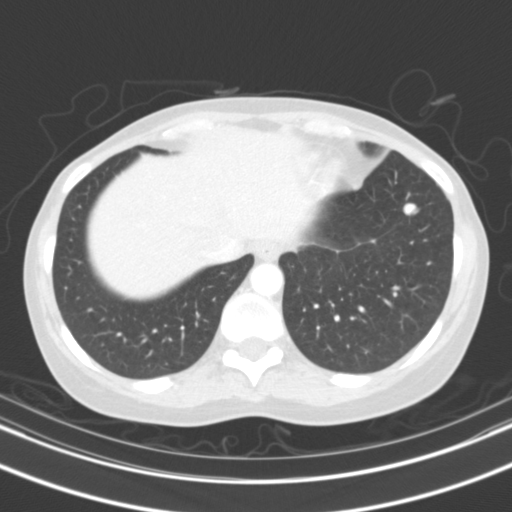
Slice 35/108 of a chest CT, counting up from the lowest; image width 322 mm, slice thickness 3.00 mm. Pulmonary nodule outlined by all four readers; box left=402, top=202, right=419, bottom=216 (the union of the readers' outlines on this slice); median longest diameter on this slice 9.3 mm (readers' outlines 8.4–11.0 mm). Ratings, median across the readers with their spread, for the whole nodule: texture 5/5 (solid) from all four readers; median margin 4.5/5 (readers ranged 4/5 to 5/5 (circumscribed)); sphericity 3.5/5 at the median of four readers, spread 3/5 (ovoid) to 5/5 (round); calcification solid calcification from all four readers; internal structure soft tissue from all four readers; subtlety 4/5 at the median of four readers, spread 4–5; malignancy likelihood 1/5, all four readers agreeing. Scale key (1–5): texture non-solid→solid, margin indistinct→circumscribed, sphericity linear→round, subtlety extremely subtle→obvious, malignancy likelihood highly unlikely→highly suspicious of cancer. Box edges are in pixels from the top-left corner of the image.
Scan settings: 130 kVp, B31s reconstruction kernel.